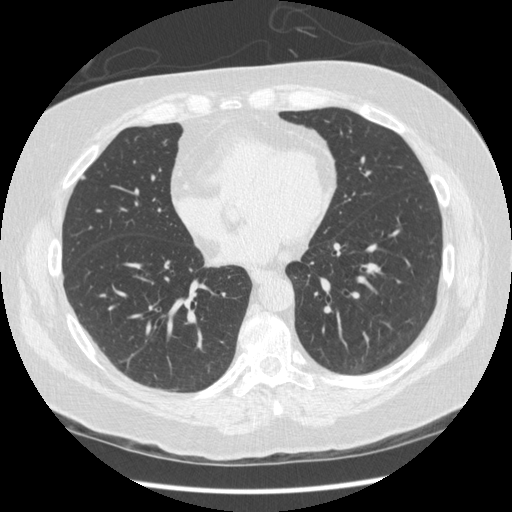
Axial slice 168 of 436 of a chest CT (slice 1 is the lowest), reconstructed with the STANDARD kernel at 120 kVp; 1.25 mm slice thickness and 360 mm image width.
Pulmonary nodule at left=80, top=174, right=86, bottom=181 (box = the union of the readers' outlines on this slice), outlined by three of the four readers; the three outlines give a longest diameter on this slice between 4.1 and 5.5 mm. Ratings across the readers, for the whole nodule: texture 5/5 (solid) from all three readers; margin from 4/5 to 5/5 (circumscribed) across the three readers; sphericity from 2/5 to 4/5 across the three readers; calcification absent from all three readers; internal structure soft tissue, all three readers agreeing; subtlety 3–5/5 (the readers disagree); malignancy likelihood 2/5 from all three readers. Scale key (1–5): texture non-solid→solid, margin indistinct→circumscribed, sphericity linear→round, subtlety extremely subtle→obvious, malignancy likelihood highly unlikely→highly suspicious of cancer. Box edges are in pixels from the top-left corner of the image.